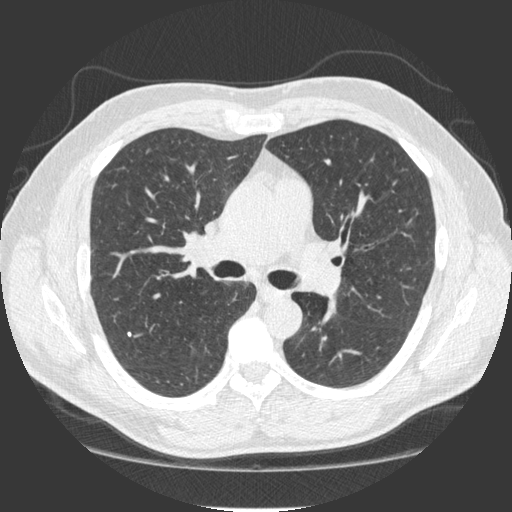
Chest CT, axial plane, 120 kVp, kernel STANDARD. Slice 131/241 from the bottom of the scan; thickness 1.25 mm; image width 350 mm.
Pulmonary nodule at left=127, top=332, right=132, bottom=337 (box = that reader's outline on this slice), outlined by one of the four readers; longest diameter on this slice 4.0 mm. Ratings by that reader, for the whole nodule: texture 5/5 (solid); margin 5/5 (circumscribed); sphericity 3/5 (ovoid); calcification solid calcification; internal structure soft tissue; subtlety 5/5; malignancy likelihood 1/5. Scale key (1–5): texture non-solid→solid, margin indistinct→circumscribed, sphericity linear→round, subtlety extremely subtle→obvious, malignancy likelihood highly unlikely→highly suspicious of cancer. Box edges are in pixels from the top-left corner of the image.